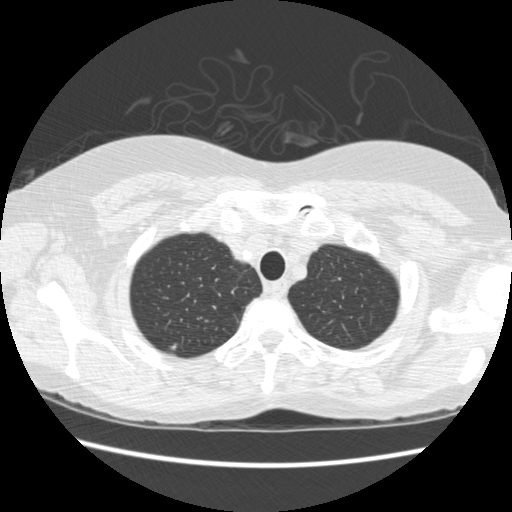
Slice 423/477 of a chest CT, counting up from the lowest; image width 340 mm, slice thickness 1.25 mm. Pulmonary nodule outlined by one of the four readers; box left=168, top=344, right=176, bottom=350 (that reader's outline on this slice); longest diameter on this slice 5.9 mm. Ratings by that reader, for the whole nodule: texture 5/5 (solid); margin 4/5; sphericity 3/5 (ovoid); calcification absent; internal structure soft tissue; subtlety 4/5; malignancy likelihood 3/5. Scale key (1–5): texture non-solid→solid, margin indistinct→circumscribed, sphericity linear→round, subtlety extremely subtle→obvious, malignancy likelihood highly unlikely→highly suspicious of cancer. Box edges are in pixels from the top-left corner of the image.
Acquired at 120 kVp and reconstructed with the STANDARD kernel.